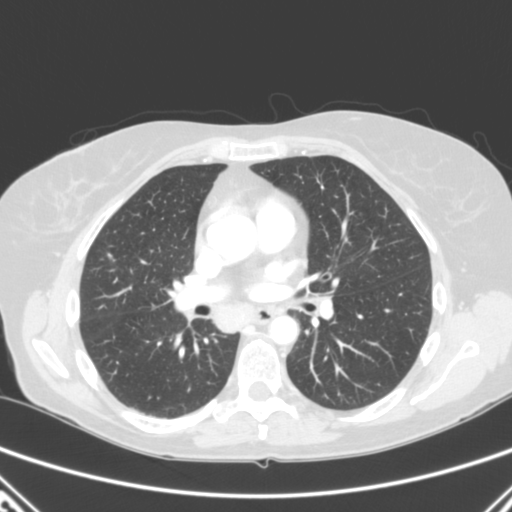
One axial slice (150 of 280, counting up from the lowest) of a chest CT acquired at 120 kVp with the B kernel; the image is 346 mm wide and the slice is 2.00 mm thick.
Pulmonary nodule outlined by all four readers; box left=106, top=253, right=113, bottom=258 (the union of the readers' outlines on this slice); longest diameter on this slice 3.7 mm on average over the four outlines (2.9–5.3 mm). Ratings, by the readers' most common answer with dissent counted, for the whole nodule: texture 5/5 (solid), all four readers agreeing; margin split among the readers: 4/5 (two), 5/5 (circumscribed) (two); sphericity 4/5 by two of four readers; the rest gave 3/5 (ovoid) (one), 5/5 (round) (one); calcification solid calcification by three of four readers, central calcification (one); internal structure soft tissue from all four readers; subtlety 5/5, all four readers agreeing; malignancy likelihood 1/5, all four readers agreeing. Scale key (1–5): texture non-solid→solid, margin indistinct→circumscribed, sphericity linear→round, subtlety extremely subtle→obvious, malignancy likelihood highly unlikely→highly suspicious of cancer. Box edges are in pixels from the top-left corner of the image.